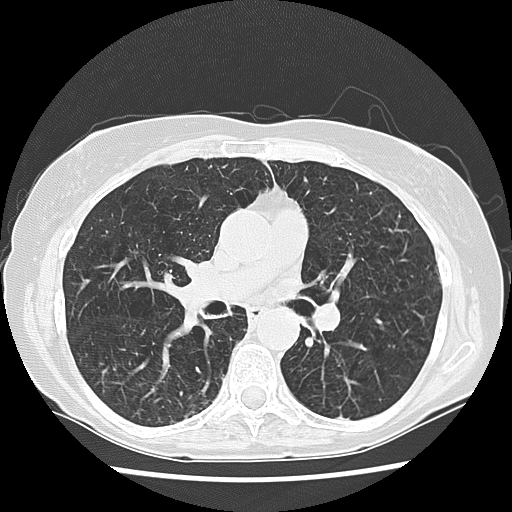
Slice 81/133 of a chest CT, counting up from the lowest; image width 320 mm, slice thickness 2.50 mm. No nodule 3 mm or larger was outlined here by any reader.
Scan settings: 120 kVp, LUNG reconstruction kernel.